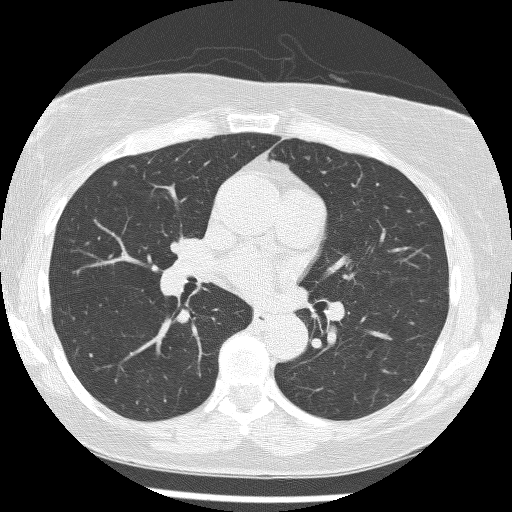
This is axial slice 130 of 241 (slice 1 is the lowest) of a chest CT; the image is 300 mm wide and the slice is 1.25 mm thick. Pulmonary nodule, outlined by one of the four readers. Box on this slice left=112, top=181, right=116, bottom=186, that reader's outline on this slice; longest diameter on this slice 3.4 mm. That reader's ratings, for the whole nodule: texture 5/5 (solid); margin 5/5 (circumscribed); sphericity 5/5 (round); calcification absent; internal structure soft tissue; subtlety 4/5; malignancy likelihood 1/5. Scale key (1–5): texture non-solid→solid, margin indistinct→circumscribed, sphericity linear→round, subtlety extremely subtle→obvious, malignancy likelihood highly unlikely→highly suspicious of cancer. Box edges are in pixels from the top-left corner of the image.
Acquired at 120 kVp and reconstructed with the BONE kernel.